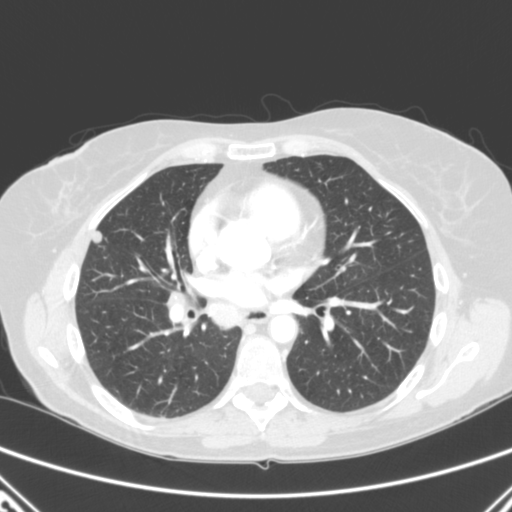
Chest CT, axial plane, 120 kVp, kernel B. Slice 140/280 from the bottom of the scan; thickness 2.00 mm; image width 346 mm.
Pulmonary nodule, outlined by all four readers. Box on this slice left=92, top=231, right=103, bottom=244, the union of the readers' outlines on this slice; median longest diameter on this slice 8.7 mm (readers' outlines 7.9–9.4 mm). Median ratings and the readers' spread, for the whole nodule: texture 5/5 (solid) at the median of four readers, spread 4/5 to 5/5 (solid); median margin 5/5 (circumscribed) (readers ranged 4/5 to 5/5 (circumscribed)); sphericity 4/5 at the median of four readers, spread 3/5 (ovoid) to 5/5 (round); calcification absent, all four readers agreeing; internal structure soft tissue from all four readers; subtlety 4.5/5 at the median of four readers, spread 4–5; malignancy likelihood 4/5 at the median of four readers, spread 3–4. Scale key (1–5): texture non-solid→solid, margin indistinct→circumscribed, sphericity linear→round, subtlety extremely subtle→obvious, malignancy likelihood highly unlikely→highly suspicious of cancer. Box edges are in pixels from the top-left corner of the image.